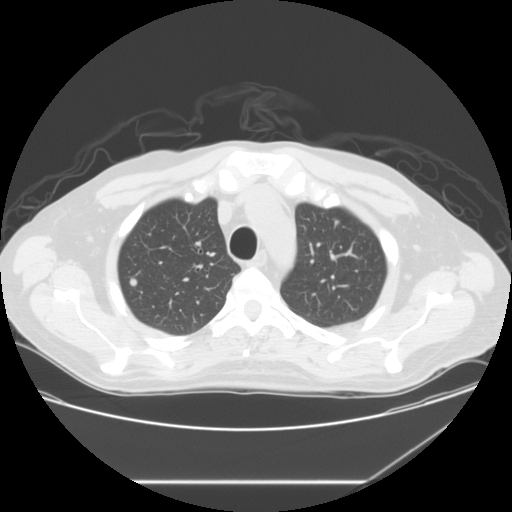
Chest CT, axial plane, 120 kVp, kernel STANDARD. Slice 107/133 from the bottom of the scan; thickness 2.50 mm; image width 400 mm.
Pulmonary nodule outlined by all four readers; box left=129, top=277, right=138, bottom=288 (the union of the readers' outlines on this slice); median longest diameter on this slice 7.8 mm (readers' outlines 7.4–9.1 mm). Median ratings and the readers' spread, for the whole nodule: median texture 4.5/5 (readers ranged 4/5 to 5/5 (solid)); median margin 4.5/5 (readers ranged 4/5 to 5/5 (circumscribed)); median sphericity 5/5 (round) (readers ranged 4/5 to 5/5 (round)); calcification absent from all four readers; internal structure soft tissue from all four readers; median subtlety 4/5 (readers ranged 3–4); median malignancy likelihood 3/5 (readers ranged 2–3). Scale key (1–5): texture non-solid→solid, margin indistinct→circumscribed, sphericity linear→round, subtlety extremely subtle→obvious, malignancy likelihood highly unlikely→highly suspicious of cancer. Box edges are in pixels from the top-left corner of the image.